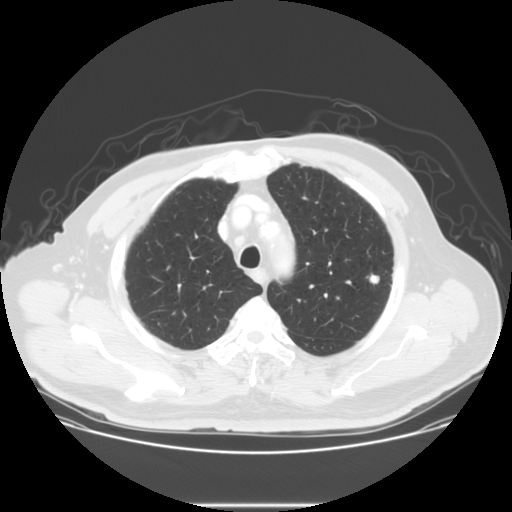
One axial slice (113 of 133, counting up from the lowest) of a chest CT acquired at 140 kVp with the STANDARD kernel; the image is 400 mm wide and the slice is 2.50 mm thick.
Pulmonary nodule, outlined by all four readers. Box on this slice left=368, top=274, right=380, bottom=285, the union of the readers' outlines on this slice; median longest diameter on this slice 9.5 mm (readers' outlines 8.0–10.5 mm). Median ratings and the readers' spread, for the whole nodule: texture 5/5 (solid), all four readers agreeing; margin 4.5/5 at the median of four readers, spread 4/5 to 5/5 (circumscribed); sphericity 4/5 at the median of four readers, spread 4/5 to 5/5 (round); calcification: solid calcification (three), central calcification (one); internal structure soft tissue from all four readers; subtlety 5/5 at the median of four readers, spread 4–5; malignancy likelihood 1/5, all four readers agreeing. Scale key (1–5): texture non-solid→solid, margin indistinct→circumscribed, sphericity linear→round, subtlety extremely subtle→obvious, malignancy likelihood highly unlikely→highly suspicious of cancer. Box edges are in pixels from the top-left corner of the image.